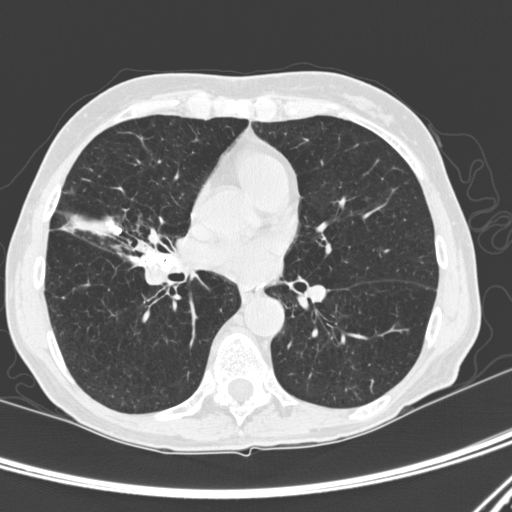
Axial chest CT slice 149 of 300 (counted from the lowest slice); tube voltage 120 kVp, convolution kernel D; slices 1.00 mm thick, image width 311 mm.
Pulmonary nodule, outlined by one of the four readers. Box on this slice left=107, top=222, right=114, bottom=230, that reader's outline on this slice; longest diameter on this slice 5.2 mm. Ratings by that reader, for the whole nodule: texture 5/5 (solid); margin 5/5 (circumscribed); sphericity 3/5 (ovoid); calcification solid calcification; internal structure soft tissue; subtlety 5/5; malignancy likelihood 1/5. Scale key (1–5): texture non-solid→solid, margin indistinct→circumscribed, sphericity linear→round, subtlety extremely subtle→obvious, malignancy likelihood highly unlikely→highly suspicious of cancer. Box edges are in pixels from the top-left corner of the image.